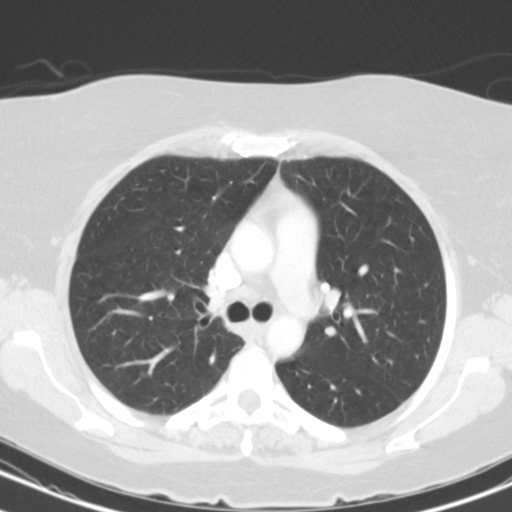
Chest CT, axial plane, 130 kVp, kernel B31s. Slice 81/114 from the bottom of the scan; thickness 3.00 mm; image width 316 mm.
No nodule of 3 mm or larger was outlined by any of the four readers on this slice.